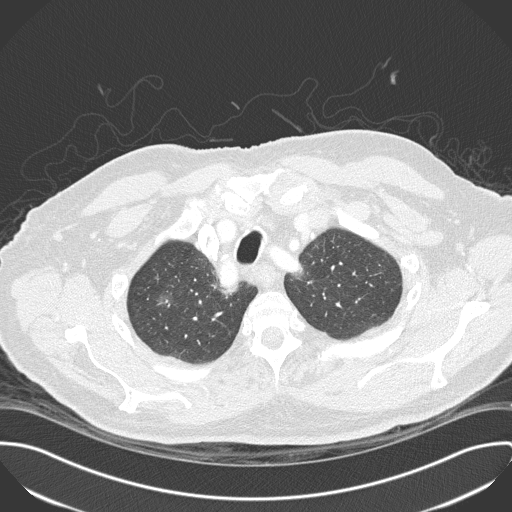
One axial slice (271 of 330, counting up from the lowest) of a chest CT acquired at 120 kVp with the B45f kernel; the image is 390 mm wide and the slice is 1.00 mm thick.
Pulmonary nodule outlined by all four readers; box left=155, top=290, right=174, bottom=309 (the union of the readers' outlines on this slice); the four outlines give a longest diameter on this slice between 12.3 and 16.3 mm. Ratings across the readers, for the whole nodule: texture from 1/5 (non-solid) to 2/5 across the four readers; margin from 1/5 (indistinct) to 4/5 across the four readers; sphericity from 3/5 (ovoid) to 5/5 (round) across the four readers; calcification absent, all four readers agreeing; internal structure soft tissue, all four readers agreeing; subtlety 1–4/5 (the readers disagree); malignancy likelihood rated between 2 and 4 out of 5 by the four readers. Scale key (1–5): texture non-solid→solid, margin indistinct→circumscribed, sphericity linear→round, subtlety extremely subtle→obvious, malignancy likelihood highly unlikely→highly suspicious of cancer. Box edges are in pixels from the top-left corner of the image.